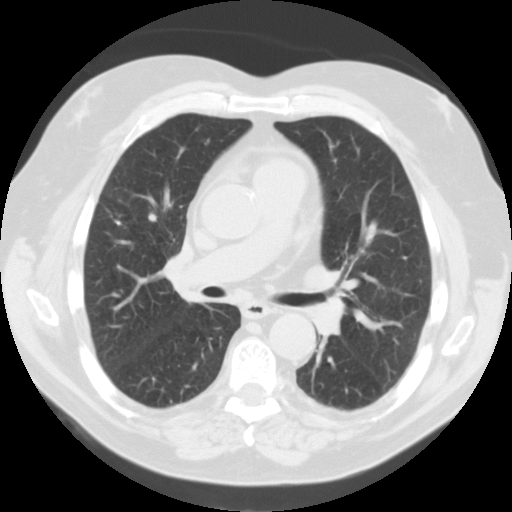
Axial chest CT slice 68 of 115 (counted from the lowest slice); 3.00 mm thick, image width 369 mm. Pulmonary nodule at left=117, top=221, right=121, bottom=225 (box = the union of the readers' outlines on this slice), outlined by two of the four readers; longest diameter on this slice 2.6–3.6 mm across the two outlines. Ratings across the readers, for the whole nodule: texture 5/5 (solid) from both readers; margin 5/5 (circumscribed) from both readers; sphericity from 2/5 to 4/5 across the two readers; calcification solid calcification from both readers; internal structure soft tissue, both readers agreeing; subtlety 3–5/5 (the readers disagree); malignancy likelihood 1/5, both readers agreeing. Scale key (1–5): texture non-solid→solid, margin indistinct→circumscribed, sphericity linear→round, subtlety extremely subtle→obvious, malignancy likelihood highly unlikely→highly suspicious of cancer. Box edges are in pixels from the top-left corner of the image.
Tube voltage 135 kVp; convolution kernel FC01.